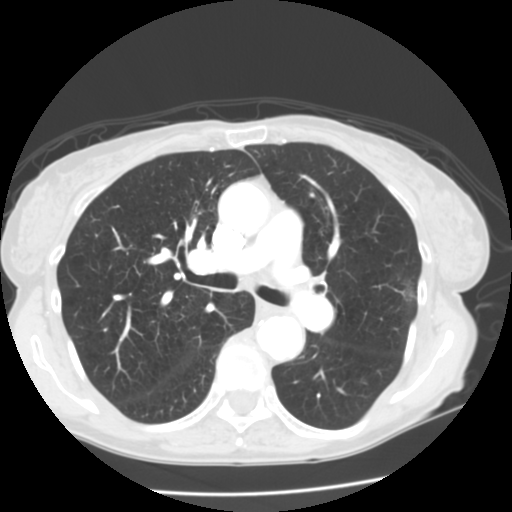
This is axial slice 86 of 141 (slice 1 is the lowest) of a chest CT; the image is 320 mm wide and the slice is 2.50 mm thick. Pulmonary nodule at left=402, top=276, right=415, bottom=304 (box = the one reader's outline on this slice), outlined by all four readers, one of them on this slice; longest diameter on this slice 17.6 mm. The readers' ratings, as ranges where they differ, for the whole nodule: texture from 4/5 to 5/5 (solid) across the four readers; margin from 3/5 to 5/5 (circumscribed) across the four readers; sphericity from 3/5 (ovoid) to 5/5 (round) across the four readers; calcification absent from all four readers; internal structure soft tissue, all four readers agreeing; subtlety 5/5, all four readers agreeing; malignancy likelihood from 3/5 to 5/5 across the four readers. Scale key (1–5): texture non-solid→solid, margin indistinct→circumscribed, sphericity linear→round, subtlety extremely subtle→obvious, malignancy likelihood highly unlikely→highly suspicious of cancer. Box edges are in pixels from the top-left corner of the image.
Scan settings: 120 kVp, STANDARD reconstruction kernel.